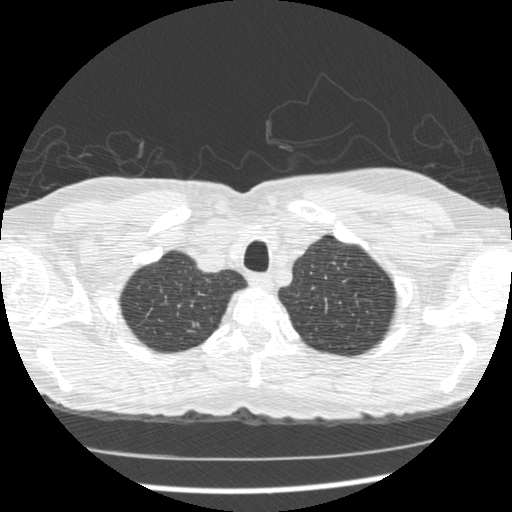
Axial chest CT slice 395 of 449 (counted from the lowest slice); tube voltage 120 kVp, convolution kernel STANDARD; slices 1.25 mm thick, image width 320 mm.
Pulmonary nodule at left=190, top=321, right=200, bottom=328 (box = the union of the readers' outlines on this slice), outlined by two of the four readers; longest diameter on this slice 7.0 mm on average over the two outlines (7.0 mm). Ratings, by the readers' most common answer with dissent counted, for the whole nodule: texture 3/5 (part-solid), both readers agreeing; margin split among the readers: 3/5 (one), 4/5 (one); sphericity split among the readers: 2/5 (one), 4/5 (one); calcification absent, both readers agreeing; internal structure split among the readers: soft tissue (one), air (one); subtlety 3/5, both readers agreeing; malignancy likelihood split among the readers: 3/5 (one), 4/5 (one). Scale key (1–5): texture non-solid→solid, margin indistinct→circumscribed, sphericity linear→round, subtlety extremely subtle→obvious, malignancy likelihood highly unlikely→highly suspicious of cancer. Box edges are in pixels from the top-left corner of the image.